One axial slice (58 of 458, counting up from the lowest) of a chest CT acquired at 120 kVp with the STANDARD kernel; the image is 320 mm wide and the slice is 1.25 mm thick.
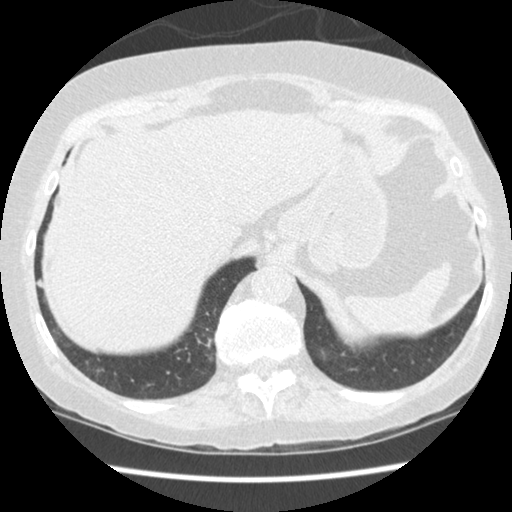
Pulmonary nodule, outlined by one of the four readers. Box on this slice left=36, top=279, right=42, bottom=288, that reader's outline on this slice; longest diameter on this slice 5.8 mm. That reader's ratings, for the whole nodule: texture 5/5 (solid); margin 4/5; sphericity 3/5 (ovoid); calcification absent; internal structure soft tissue; subtlety 3/5; malignancy likelihood 1/5. Scale key (1–5): texture non-solid→solid, margin indistinct→circumscribed, sphericity linear→round, subtlety extremely subtle→obvious, malignancy likelihood highly unlikely→highly suspicious of cancer. Box edges are in pixels from the top-left corner of the image.